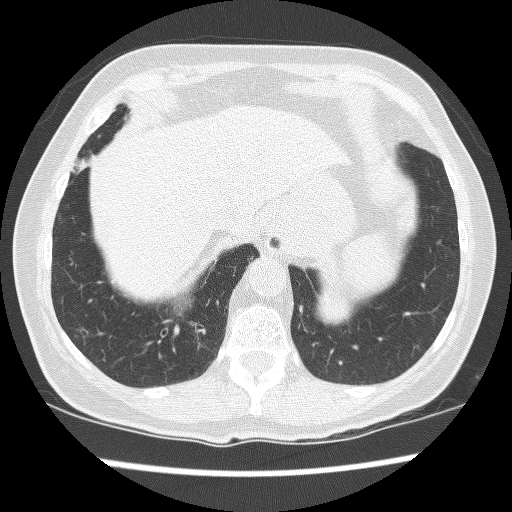
Chest CT, axial plane, 120 kVp, kernel BONE. Slice 60/241 from the bottom of the scan; thickness 1.25 mm; image width 312 mm.
Pulmonary nodule, outlined by one of the four readers. Box on this slice left=298, top=303, right=304, bottom=314, that reader's outline on this slice; longest diameter on this slice 6.9 mm. That reader's ratings, for the whole nodule: texture 4/5; margin 2/5; sphericity 3/5 (ovoid); calcification absent; internal structure soft tissue; subtlety 3/5; malignancy likelihood 3/5. Scale key (1–5): texture non-solid→solid, margin indistinct→circumscribed, sphericity linear→round, subtlety extremely subtle→obvious, malignancy likelihood highly unlikely→highly suspicious of cancer. Box edges are in pixels from the top-left corner of the image.